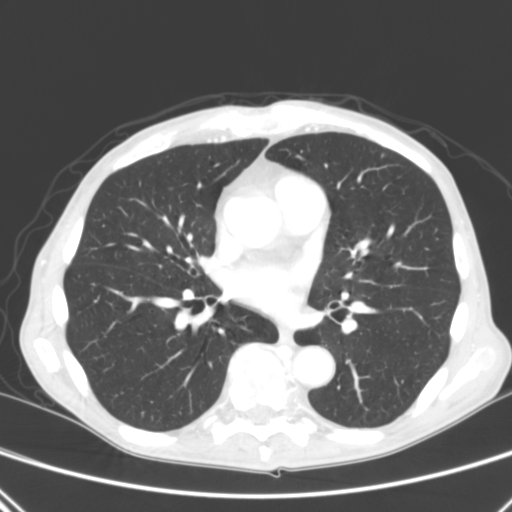
Axial slice 141 of 290 of a chest CT (slice 1 is the lowest), reconstructed with the B kernel at 120 kVp; 2.00 mm slice thickness and 327 mm image width.
Pulmonary nodule, outlined by two of the four readers. Box on this slice left=379, top=153, right=385, bottom=158, the union of the readers' outlines on this slice; median longest diameter on this slice 3.7 mm (readers' outlines 2.9–4.6 mm). Ratings, median across the readers with their spread, for the whole nodule: texture 5/5 (solid), both readers agreeing; median margin 4.5/5 (readers ranged 4/5 to 5/5 (circumscribed)); sphericity 4/5 from both readers; calcification absent from both readers; internal structure soft tissue from both readers; subtlety 4.5/5 at the median of two readers, spread 4–5; malignancy likelihood 2.5/5 at the median of two readers, spread 2–3. Scale key (1–5): texture non-solid→solid, margin indistinct→circumscribed, sphericity linear→round, subtlety extremely subtle→obvious, malignancy likelihood highly unlikely→highly suspicious of cancer. Box edges are in pixels from the top-left corner of the image.